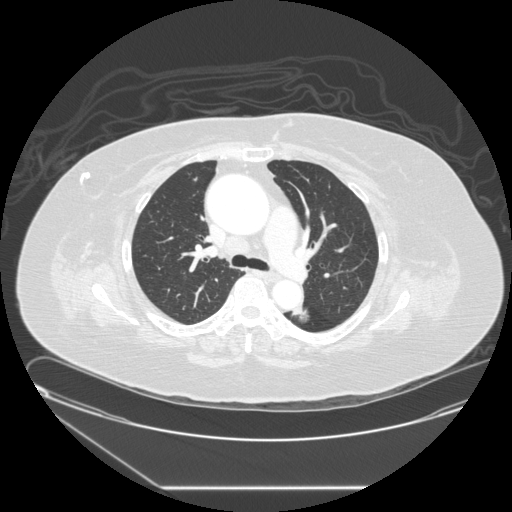
Axial slice 175 of 257 of a chest CT (slice 1 is the lowest), reconstructed with the STANDARD kernel at 120 kVp; 1.25 mm slice thickness and 436 mm image width.
Pulmonary nodule at left=292, top=305, right=311, bottom=324 (box = the union of the readers' outlines on this slice), outlined by all four readers; longest diameter on this slice 14.5 mm on average over the four outlines (12.3–17.6 mm). The readers' prevailing ratings and who disagreed, for the whole nodule: texture split among the readers: 1/5 (non-solid) (two), 5/5 (solid) (two); margin 4/5 by two of four readers; the rest gave 2/5 (one), 3/5 (one); sphericity 4/5 by two of four readers; the rest gave 3/5 (ovoid) (one), 5/5 (round) (one); calcification absent from all four readers; internal structure soft tissue from all four readers; most readers (three of four) put subtlety at 4/5, others 1/5 (one); malignancy likelihood split among the readers: 2/5 (one), 3/5 (one), 4/5 (one), 5/5 (one). Scale key (1–5): texture non-solid→solid, margin indistinct→circumscribed, sphericity linear→round, subtlety extremely subtle→obvious, malignancy likelihood highly unlikely→highly suspicious of cancer. Box edges are in pixels from the top-left corner of the image.